One axial slice (270 of 605, counting up from the lowest) of a chest CT acquired at 120 kVp with the STANDARD kernel; the image is 360 mm wide and the slice is 1.25 mm thick.
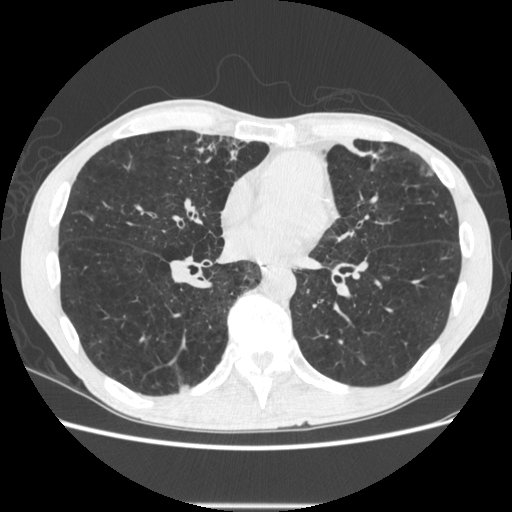
Pulmonary nodule outlined by two of the four readers; box left=179, top=385, right=190, bottom=394 (the union of the readers' outlines on this slice); median longest diameter on this slice 9.0 mm (readers' outlines 8.5–9.6 mm). Ratings, median across the readers with their spread, for the whole nodule: texture 5/5 (solid) from both readers; margin 5/5 (circumscribed), both readers agreeing; sphericity 3.5/5 at the median of two readers, spread 3/5 (ovoid) to 4/5; calcification absent from both readers; internal structure soft tissue, both readers agreeing; subtlety 4/5, both readers agreeing; malignancy likelihood 3/5 from both readers. Scale key (1–5): texture non-solid→solid, margin indistinct→circumscribed, sphericity linear→round, subtlety extremely subtle→obvious, malignancy likelihood highly unlikely→highly suspicious of cancer. Box edges are in pixels from the top-left corner of the image.